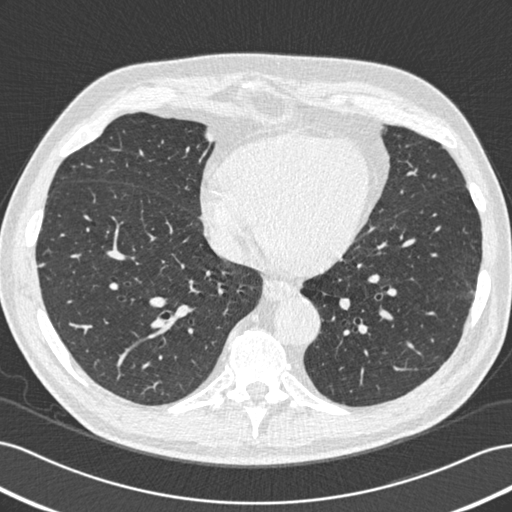
Axial slice 199 of 506 of a chest CT (slice 1 is the lowest), reconstructed with the B30f kernel at 120 kVp; 0.75 mm slice thickness and 358 mm image width.
Pulmonary nodule outlined by all four readers; box left=39, top=263, right=46, bottom=267 (the union of the readers' outlines on this slice); median longest diameter on this slice 4.2 mm (readers' outlines 3.8–5.6 mm). Median ratings and the readers' spread, for the whole nodule: texture 5/5 (solid), all four readers agreeing; median margin 4/5 (readers ranged 3/5 to 5/5 (circumscribed)); median sphericity 5/5 (round) (readers ranged 3/5 (ovoid) to 5/5 (round)); calcification absent from all four readers; internal structure soft tissue from all four readers; subtlety 4/5 at the median of four readers, spread 3–5; median malignancy likelihood 2.5/5 (readers ranged 1–4). Scale key (1–5): texture non-solid→solid, margin indistinct→circumscribed, sphericity linear→round, subtlety extremely subtle→obvious, malignancy likelihood highly unlikely→highly suspicious of cancer. Box edges are in pixels from the top-left corner of the image.